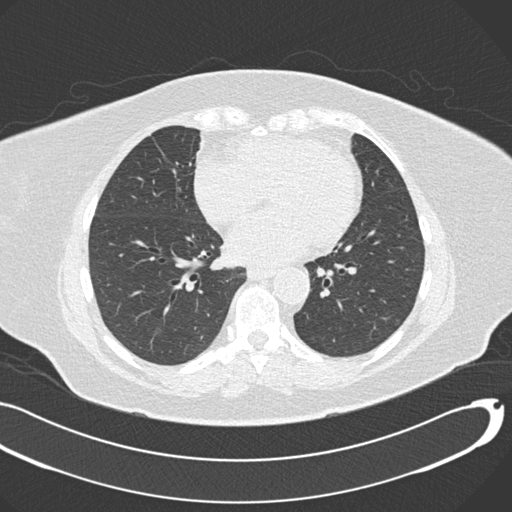
Axial chest CT slice 71 of 177 (counted from the lowest slice); tube voltage 120 kVp, convolution kernel B30f; slices 2.00 mm thick, image width 380 mm.
Pulmonary nodule, outlined by three of the four readers, one of them on this slice. Box on this slice left=153, top=328, right=160, bottom=335, the one reader's outline on this slice; longest diameter on this slice 7.3 mm. The readers' ratings, as ranges where they differ, for the whole nodule: texture from 1/5 (non-solid) to 4/5 across the three readers; margin from 1/5 (indistinct) to 4/5 across the three readers; sphericity from 3/5 (ovoid) to 4/5 across the three readers; calcification absent from all three readers; internal structure soft tissue from all three readers; subtlety rated between 3 and 5 out of 5 by the three readers; malignancy likelihood 2–3/5 (the readers disagree). Scale key (1–5): texture non-solid→solid, margin indistinct→circumscribed, sphericity linear→round, subtlety extremely subtle→obvious, malignancy likelihood highly unlikely→highly suspicious of cancer. Box edges are in pixels from the top-left corner of the image.